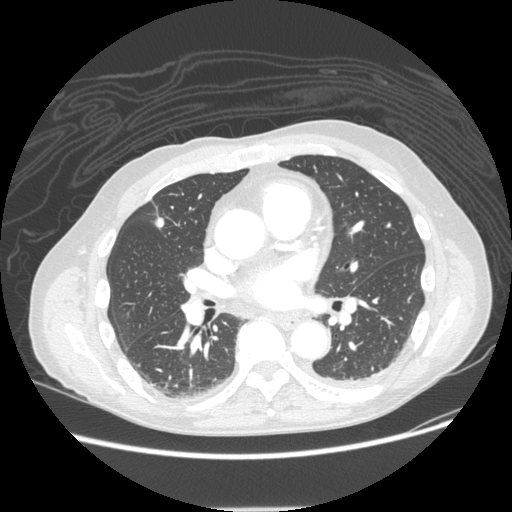
Slice 110/232 of a chest CT, counting up from the lowest; image width 380 mm, slice thickness 1.25 mm. Pulmonary nodule outlined by all four readers; box left=154, top=217, right=165, bottom=230 (the union of the readers' outlines on this slice); median longest diameter on this slice 10.0 mm (readers' outlines 9.2–10.6 mm). Median ratings and the readers' spread, for the whole nodule: texture 5/5 (solid), all four readers agreeing; median margin 5/5 (circumscribed) (readers ranged 4/5 to 5/5 (circumscribed)); median sphericity 4.5/5 (readers ranged 4/5 to 5/5 (round)); calcification split among the readers: solid calcification (two), central calcification (two); internal structure soft tissue from all four readers; subtlety 5/5 at the median of four readers, spread 4–5; malignancy likelihood 1/5 from all four readers. Scale key (1–5): texture non-solid→solid, margin indistinct→circumscribed, sphericity linear→round, subtlety extremely subtle→obvious, malignancy likelihood highly unlikely→highly suspicious of cancer. Box edges are in pixels from the top-left corner of the image.
Acquired at 120 kVp and reconstructed with the STANDARD kernel.